Axial slice 156 of 292 of a chest CT (slice 1 is the lowest), reconstructed with the STANDARD kernel at 120 kVp; 2.50 mm slice thickness and 330 mm image width.
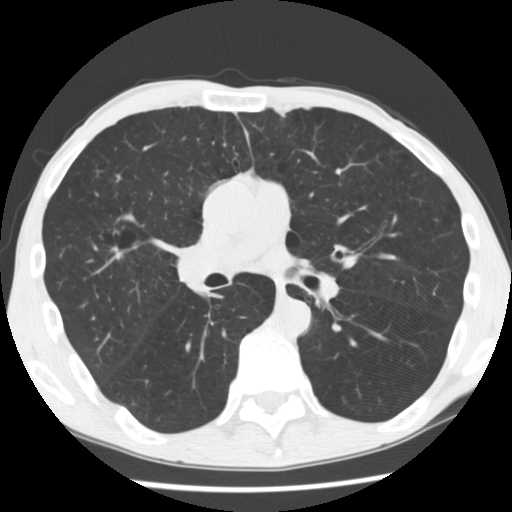
Pulmonary nodule, outlined three times (the source holds two more outlines, not used), one of them on this slice. Box on this slice left=111, top=247, right=124, bottom=260, the one reader's outline on this slice; longest diameter on this slice 9.2 mm. Ratings, median across the readers with their spread, for the whole nodule: texture 5/5 (solid) from all three readers; margin 3/5 at the median of three readers, spread 2/5 to 4/5; sphericity 3/5 (ovoid) at the median of three readers, spread 2/5 to 4/5; calcification absent, all three readers agreeing; internal structure soft tissue, all three readers agreeing; median subtlety 4/5 (readers ranged 4–5); malignancy likelihood 5/5 at the median of three readers, spread 3–5. Scale key (1–5): texture non-solid→solid, margin indistinct→circumscribed, sphericity linear→round, subtlety extremely subtle→obvious, malignancy likelihood highly unlikely→highly suspicious of cancer. Box edges are in pixels from the top-left corner of the image.